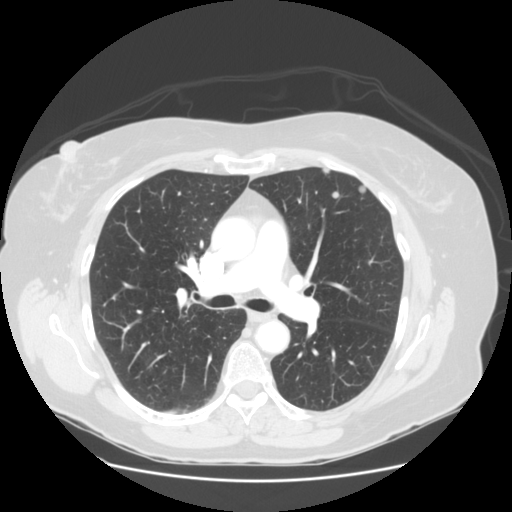
Axial slice 80 of 128 of a chest CT (slice 1 is the lowest), reconstructed with the STANDARD kernel at 120 kVp; 2.50 mm slice thickness and 380 mm image width.
Three pulmonary nodules are outlined on this slice; from the image's left to its right: (1) Pulmonary nodule outlined by three of the four readers; box left=322, top=167, right=330, bottom=174 (the union of the readers' outlines on this slice); median longest diameter on this slice 6.3 mm (readers' outlines 6.0–6.6 mm). Median ratings and the readers' spread, for the whole nodule: median texture 5/5 (solid) (readers ranged 3/5 (part-solid) to 5/5 (solid)); median margin 4/5 (readers ranged 2/5 to 5/5 (circumscribed)); median sphericity 4/5 (readers ranged 3/5 (ovoid) to 5/5 (round)); calcification absent, all three readers agreeing; internal structure soft tissue, all three readers agreeing; subtlety 4/5 at the median of three readers, spread 3–4; malignancy likelihood 3/5 at the median of three readers, spread 2–3. (2) Pulmonary nodule, outlined by three of the four readers. Box on this slice left=331, top=191, right=340, bottom=199, the union of the readers' outlines on this slice; longest diameter on this slice 6.4 mm on average over the three outlines (6.1–7.0 mm). Ratings, by the readers' most common answer with dissent counted, for the whole nodule: texture 5/5 (solid) by two of three readers; the rest gave 3/5 (part-solid) (one); margin 5/5 (circumscribed) by two of three readers; the rest gave 3/5 (one); most readers (two of three) put sphericity at 5/5 (round), others 4/5 (one); calcification absent from all three readers; internal structure soft tissue from all three readers; subtlety 3/5 by two of three readers; the rest gave 4/5 (one); malignancy likelihood 3/5 by two of three readers; the rest gave 2/5 (one). (3) Pulmonary nodule at left=357, top=184, right=366, bottom=194 (box = the union of the readers' outlines on this slice), outlined by all four readers; longest diameter on this slice 6.9 mm on average over the four outlines (5.8–8.3 mm). Ratings, by the readers' most common answer with dissent counted, for the whole nodule: texture 5/5 (solid), all four readers agreeing; margin 5/5 (circumscribed) from all four readers; sphericity 5/5 (round) by two of four readers; the rest gave 3/5 (ovoid) (one), 4/5 (one); calcification absent, all four readers agreeing; internal structure soft tissue, all four readers agreeing; subtlety 4/5 by two of four readers; the rest gave 3/5 (one), 5/5 (one); malignancy likelihood split among the readers: 2/5 (two), 3/5 (two). Scale key (1–5): texture non-solid→solid, margin indistinct→circumscribed, sphericity linear→round, subtlety extremely subtle→obvious, malignancy likelihood highly unlikely→highly suspicious of cancer. Box edges are in pixels from the top-left corner of the image.